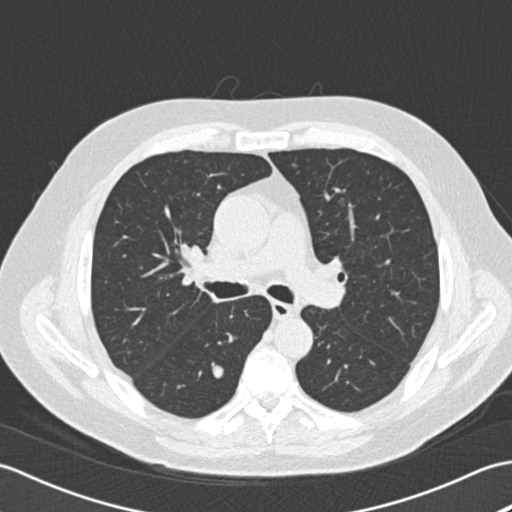
This is axial slice 115 of 180 (slice 1 is the lowest) of a chest CT; the image is 350 mm wide and the slice is 2.00 mm thick. Pulmonary nodule at left=211, top=365, right=224, bottom=379 (box = the union of the readers' outlines on this slice), outlined by all four readers; longest diameter on this slice 9.6 mm on average over the four outlines (8.9–10.4 mm). Ratings, by the readers' most common answer with dissent counted, for the whole nodule: most readers (three of four) put texture at 5/5 (solid), others 4/5 (one); margin 5/5 (circumscribed) by three of four readers; the rest gave 4/5 (one); sphericity 5/5 (round) by two of four readers; the rest gave 3/5 (ovoid) (one), 4/5 (one); calcification absent from all four readers; internal structure soft tissue from all four readers; subtlety 5/5 by two of four readers; the rest gave 3/5 (one), 4/5 (one); malignancy likelihood 4/5 by two of four readers; the rest gave 2/5 (one), 3/5 (one). Scale key (1–5): texture non-solid→solid, margin indistinct→circumscribed, sphericity linear→round, subtlety extremely subtle→obvious, malignancy likelihood highly unlikely→highly suspicious of cancer. Box edges are in pixels from the top-left corner of the image.
Scan settings: 120 kVp, B30f reconstruction kernel.